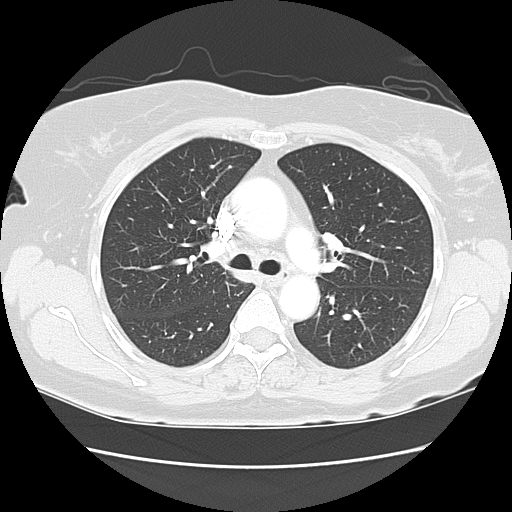
This is axial slice 90 of 130 (slice 1 is the lowest) of a chest CT; the image is 340 mm wide and the slice is 2.50 mm thick. No nodule of 3 mm or larger was outlined by any of the four readers on this slice.
Tube voltage 120 kVp; convolution kernel LUNG.